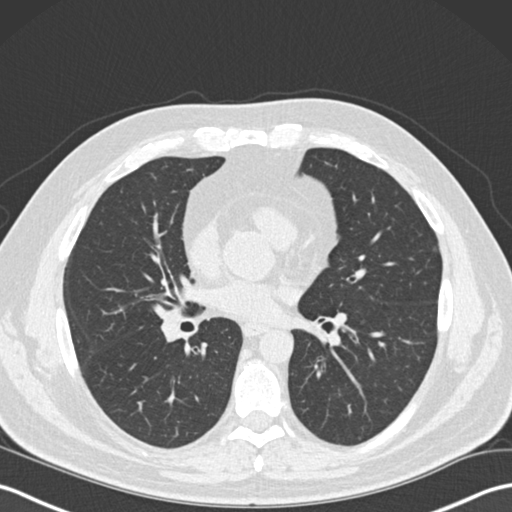
Axial chest CT slice 100 of 191 (counted from the lowest slice); tube voltage 120 kVp, convolution kernel B30f; slices 2.00 mm thick, image width 350 mm.
Pulmonary nodule at left=432, top=246, right=439, bottom=252 (box = the union of the readers' outlines on this slice), outlined by two of the four readers; longest diameter on this slice 4.8 mm on average over the two outlines (4.6–5.0 mm). Ratings, by the readers' most common answer with dissent counted, for the whole nodule: texture split among the readers: 1/5 (non-solid) (one), 2/5 (one); margin 2/5 from both readers; sphericity split among the readers: 3/5 (ovoid) (one), 5/5 (round) (one); calcification absent, both readers agreeing; internal structure soft tissue from both readers; subtlety split among the readers: 1/5 (one), 5/5 (one); malignancy likelihood 2/5, both readers agreeing. Scale key (1–5): texture non-solid→solid, margin indistinct→circumscribed, sphericity linear→round, subtlety extremely subtle→obvious, malignancy likelihood highly unlikely→highly suspicious of cancer. Box edges are in pixels from the top-left corner of the image.